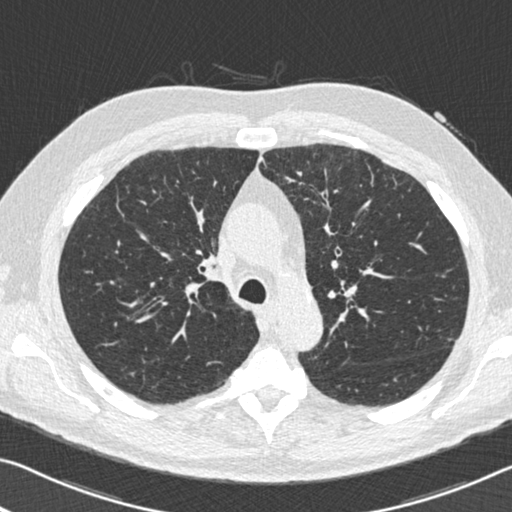
Chest CT, axial plane, 120 kVp, kernel B30f. Slice 375/525 from the bottom of the scan; thickness 0.75 mm; image width 338 mm.
Pulmonary nodule, outlined by one of the four readers. Box on this slice left=448, top=338, right=453, bottom=342, that reader's outline on this slice; longest diameter on this slice 3.8 mm. That reader's ratings, for the whole nodule: texture 5/5 (solid); margin 5/5 (circumscribed); sphericity 4/5; calcification absent; internal structure soft tissue; subtlety 5/5; malignancy likelihood 3/5. Scale key (1–5): texture non-solid→solid, margin indistinct→circumscribed, sphericity linear→round, subtlety extremely subtle→obvious, malignancy likelihood highly unlikely→highly suspicious of cancer. Box edges are in pixels from the top-left corner of the image.